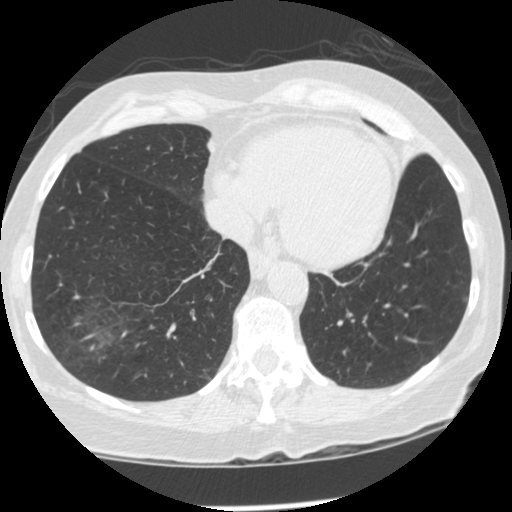
Axial slice 112 of 474 of a chest CT (slice 1 is the lowest), reconstructed with the STANDARD kernel at 120 kVp; 1.25 mm slice thickness and 320 mm image width.
Pulmonary nodule outlined by three of the four readers; box left=462, top=295, right=468, bottom=302 (the union of the readers' outlines on this slice); median longest diameter on this slice 4.0 mm (readers' outlines 3.6–5.4 mm). Ratings, median across the readers with their spread, for the whole nodule: texture 4/5 at the median of three readers, spread 4/5 to 5/5 (solid); margin 4/5 at the median of three readers, spread 3/5 to 5/5 (circumscribed); sphericity 3/5 (ovoid) at the median of three readers, spread 2/5 to 4/5; calcification absent, all three readers agreeing; internal structure soft tissue, all three readers agreeing; median subtlety 4/5 (readers ranged 3–5); malignancy likelihood 2/5 at the median of three readers, spread 2–3. Scale key (1–5): texture non-solid→solid, margin indistinct→circumscribed, sphericity linear→round, subtlety extremely subtle→obvious, malignancy likelihood highly unlikely→highly suspicious of cancer. Box edges are in pixels from the top-left corner of the image.